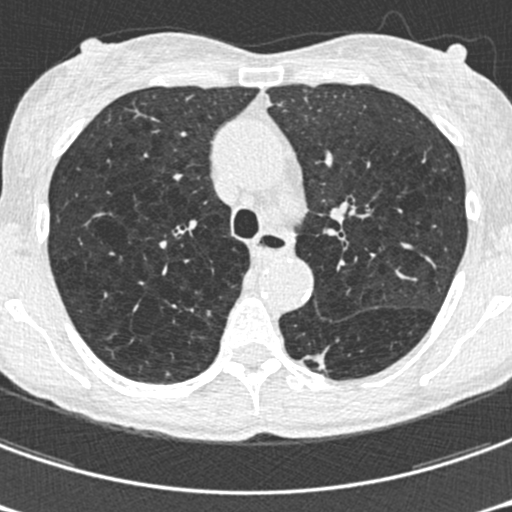
Chest CT, axial plane, 120 kVp, kernel B30f. Slice 430/633 from the bottom of the scan; thickness 0.60 mm; image width 277 mm.
Pulmonary nodule, outlined by one of the four readers. Box on this slice left=298, top=354, right=329, bottom=376, that reader's outline on this slice; longest diameter on this slice 18.6 mm. That reader's ratings, for the whole nodule: texture 5/5 (solid); margin 1/5 (indistinct); sphericity 2/5; calcification absent; internal structure soft tissue; subtlety 4/5; malignancy likelihood 3/5. Scale key (1–5): texture non-solid→solid, margin indistinct→circumscribed, sphericity linear→round, subtlety extremely subtle→obvious, malignancy likelihood highly unlikely→highly suspicious of cancer. Box edges are in pixels from the top-left corner of the image.